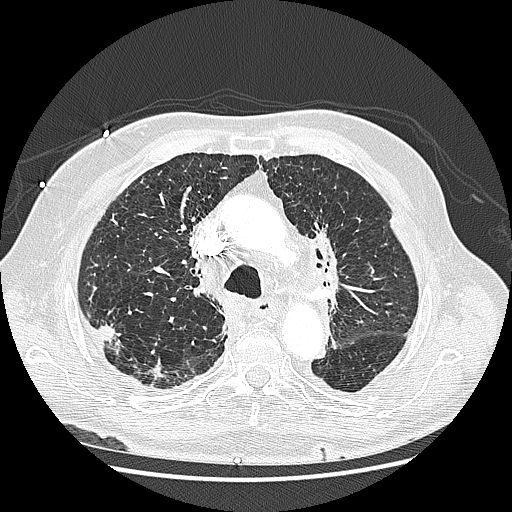
One axial slice (179 of 242, counting up from the lowest) of a chest CT acquired at 120 kVp with the LUNG kernel; the image is 360 mm wide and the slice is 1.25 mm thick.
Pulmonary nodule outlined by three of the four readers; box left=97, top=324, right=116, bottom=344 (the union of the readers' outlines on this slice); median longest diameter on this slice 13.1 mm (readers' outlines 12.7–15.6 mm). Median ratings and the readers' spread, for the whole nodule: texture 5/5 (solid), all three readers agreeing; median margin 4/5 (readers ranged 3/5 to 5/5 (circumscribed)); median sphericity 4/5 (readers ranged 3/5 (ovoid) to 4/5); calcification absent, all three readers agreeing; internal structure soft tissue, all three readers agreeing; median subtlety 5/5 (readers ranged 4–5); malignancy likelihood 5/5 at the median of three readers, spread 4–5. Scale key (1–5): texture non-solid→solid, margin indistinct→circumscribed, sphericity linear→round, subtlety extremely subtle→obvious, malignancy likelihood highly unlikely→highly suspicious of cancer. Box edges are in pixels from the top-left corner of the image.